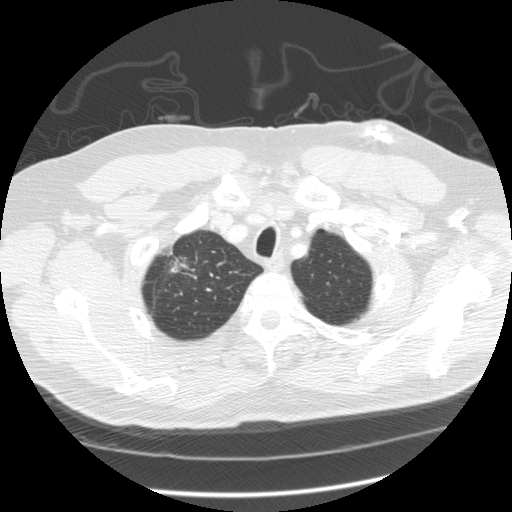
Axial chest CT slice 268 of 305 (counted from the lowest slice); tube voltage 120 kVp, convolution kernel STANDARD; slices 1.25 mm thick, image width 375 mm.
Pulmonary nodule outlined by three of the four readers, two of them on this slice; box left=168, top=256, right=187, bottom=273 (the union of the readers' outlines on this slice); the two outlines give a longest diameter on this slice between 14.5 and 15.6 mm. Ratings across the readers, for the whole nodule: texture from 3/5 (part-solid) to 5/5 (solid) across the three readers; margin from 1/5 (indistinct) to 4/5 across the three readers; sphericity from 2/5 to 3/5 (ovoid) across the three readers; calcification absent from all three readers; internal structure soft tissue, all three readers agreeing; subtlety 5/5 from all three readers; malignancy likelihood 5/5 from all three readers. Scale key (1–5): texture non-solid→solid, margin indistinct→circumscribed, sphericity linear→round, subtlety extremely subtle→obvious, malignancy likelihood highly unlikely→highly suspicious of cancer. Box edges are in pixels from the top-left corner of the image.